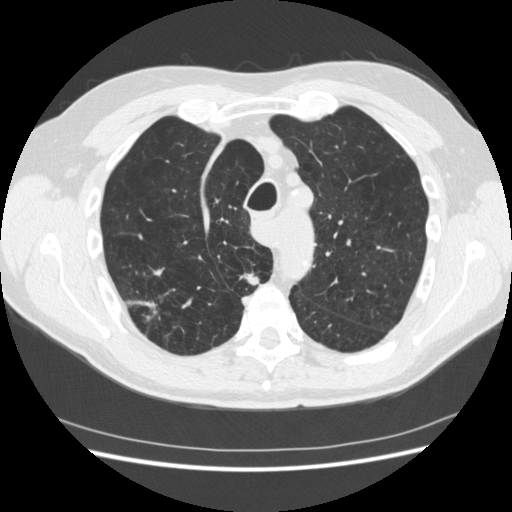
One axial slice (342 of 481, counting up from the lowest) of a chest CT acquired at 120 kVp with the STANDARD kernel; the image is 360 mm wide and the slice is 1.25 mm thick.
Two pulmonary nodules on this slice, listed from the image's left to its right. (1) Pulmonary nodule, outlined by all four readers, two of them on this slice. Box on this slice left=125, top=299, right=160, bottom=323, the union of the readers' outlines on this slice; longest diameter on this slice 25.3 mm on average over the two outlines (25.2–25.5 mm). Ratings, by the readers' most common answer with dissent counted, for the whole nodule: texture 5/5 (solid) by three of four readers; the rest gave 4/5 (one); margin split among the readers: 1/5 (indistinct) (one), 2/5 (one), 3/5 (one), 4/5 (one); sphericity split among the readers: 2/5 (one), 3/5 (ovoid) (one), 4/5 (one), 5/5 (round) (one); calcification absent, all four readers agreeing; internal structure soft tissue, all four readers agreeing; subtlety 5/5 from all four readers; malignancy likelihood 5/5 by three of four readers; the rest gave 4/5 (one). (2) Pulmonary nodule outlined by three of the four readers; box left=239, top=272, right=260, bottom=287 (the union of the readers' outlines on this slice); longest diameter on this slice 14.2 mm on average over the three outlines (13.1–15.6 mm). The readers' prevailing ratings and who disagreed, for the whole nodule: texture 5/5 (solid) from all three readers; margin 4/5 by two of three readers; the rest gave 1/5 (indistinct) (one); sphericity 3/5 (ovoid) by two of three readers; the rest gave 2/5 (one); calcification absent from all three readers; internal structure soft tissue from all three readers; subtlety 5/5 by two of three readers; the rest gave 4/5 (one); most readers (two of three) put malignancy likelihood at 5/5, others 3/5 (one). Scale key (1–5): texture non-solid→solid, margin indistinct→circumscribed, sphericity linear→round, subtlety extremely subtle→obvious, malignancy likelihood highly unlikely→highly suspicious of cancer. Box edges are in pixels from the top-left corner of the image.